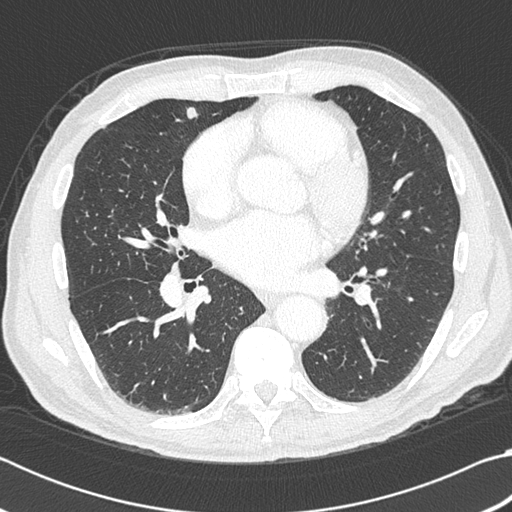
Chest CT, axial plane, 120 kVp, kernel B45f. Slice 202/383 from the bottom of the scan; thickness 1.00 mm; image width 340 mm.
Pulmonary nodule outlined by all four readers; box left=186, top=106, right=199, bottom=119 (the union of the readers' outlines on this slice); median longest diameter on this slice 8.8 mm (readers' outlines 8.4–11.3 mm). Ratings, median across the readers with their spread, for the whole nodule: texture 5/5 (solid) from all four readers; margin 5/5 (circumscribed) from all four readers; median sphericity 4.5/5 (readers ranged 3/5 (ovoid) to 5/5 (round)); calcification: absent (three), solid calcification (one); internal structure soft tissue from all four readers; median subtlety 4.5/5 (readers ranged 4–5); malignancy likelihood 2.5/5 at the median of four readers, spread 1–4. Scale key (1–5): texture non-solid→solid, margin indistinct→circumscribed, sphericity linear→round, subtlety extremely subtle→obvious, malignancy likelihood highly unlikely→highly suspicious of cancer. Box edges are in pixels from the top-left corner of the image.